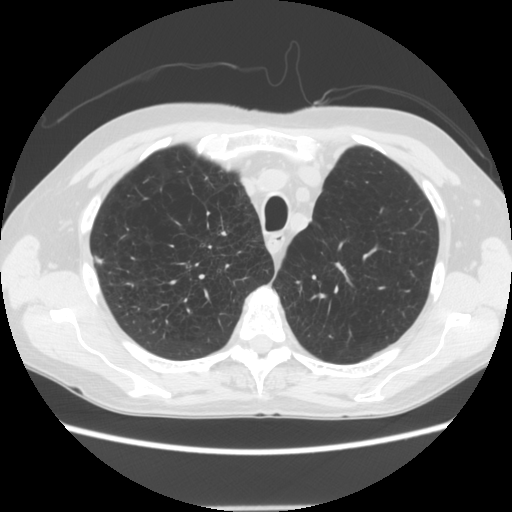
Axial chest CT slice 116 of 143 (counted from the lowest slice); tube voltage 120 kVp, convolution kernel STANDARD; slices 2.50 mm thick, image width 360 mm.
Pulmonary nodule outlined by two of the four readers; box left=93, top=255, right=104, bottom=265 (the union of the readers' outlines on this slice); the two outlines give a longest diameter on this slice between 8.0 and 8.6 mm. Ratings across the readers, for the whole nodule: texture from 2/5 to 5/5 (solid) across the two readers; margin from 1/5 (indistinct) to 4/5 across the two readers; sphericity from 3/5 (ovoid) to 4/5 across the two readers; calcification absent from both readers; internal structure soft tissue, both readers agreeing; subtlety 3–4/5 (the readers disagree); malignancy likelihood 1–4/5 (the readers disagree). Scale key (1–5): texture non-solid→solid, margin indistinct→circumscribed, sphericity linear→round, subtlety extremely subtle→obvious, malignancy likelihood highly unlikely→highly suspicious of cancer. Box edges are in pixels from the top-left corner of the image.